One axial slice (46 of 198, counting up from the lowest) of a chest CT acquired at 120 kVp with the B30f kernel; the image is 360 mm wide and the slice is 2.00 mm thick.
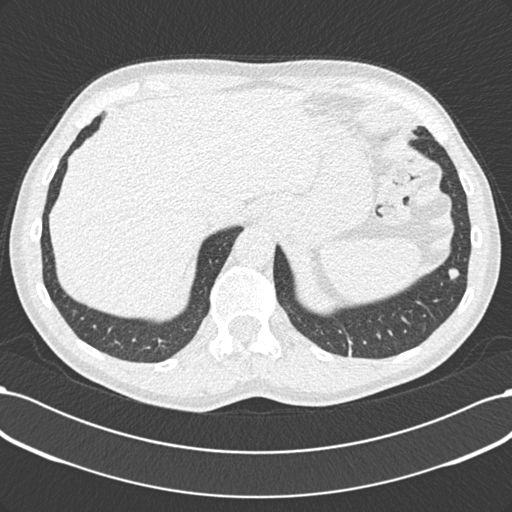
Pulmonary nodule outlined by all four readers; box left=448, top=268, right=460, bottom=280 (the union of the readers' outlines on this slice); the four outlines give a longest diameter on this slice between 7.6 and 9.6 mm. The readers' ratings, as ranges where they differ, for the whole nodule: texture from 4/5 to 5/5 (solid) across the four readers; margin from 4/5 to 5/5 (circumscribed) across the four readers; sphericity from 4/5 to 5/5 (round) across the four readers; calcification absent from all four readers; internal structure soft tissue, all four readers agreeing; subtlety rated between 4 and 5 out of 5 by the four readers; malignancy likelihood 3–4/5 (the readers disagree). Scale key (1–5): texture non-solid→solid, margin indistinct→circumscribed, sphericity linear→round, subtlety extremely subtle→obvious, malignancy likelihood highly unlikely→highly suspicious of cancer. Box edges are in pixels from the top-left corner of the image.